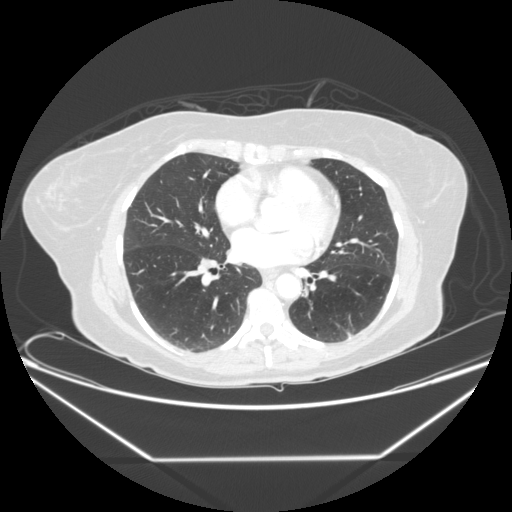
Axial chest CT slice 105 of 245 (counted from the lowest slice); tube voltage 120 kVp, convolution kernel STANDARD; slices 1.25 mm thick, image width 423 mm.
No nodule of 3 mm or larger was outlined by any of the four readers on this slice.